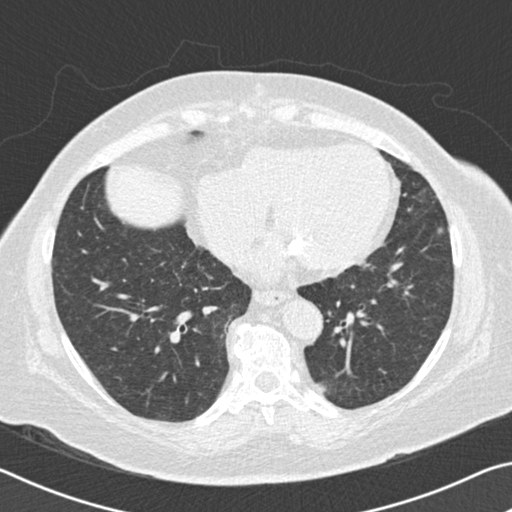
This is axial slice 68 of 167 (slice 1 is the lowest) of a chest CT; the image is 340 mm wide and the slice is 2.00 mm thick. Pulmonary nodule outlined by one of the four readers; box left=436, top=227, right=443, bottom=236 (that reader's outline on this slice); longest diameter on this slice 6.8 mm. Ratings by that reader, for the whole nodule: texture 5/5 (solid); margin 5/5 (circumscribed); sphericity 5/5 (round); calcification absent; internal structure soft tissue; subtlety 4/5; malignancy likelihood 2/5. Scale key (1–5): texture non-solid→solid, margin indistinct→circumscribed, sphericity linear→round, subtlety extremely subtle→obvious, malignancy likelihood highly unlikely→highly suspicious of cancer. Box edges are in pixels from the top-left corner of the image.
Scan settings: 120 kVp, B30f reconstruction kernel.